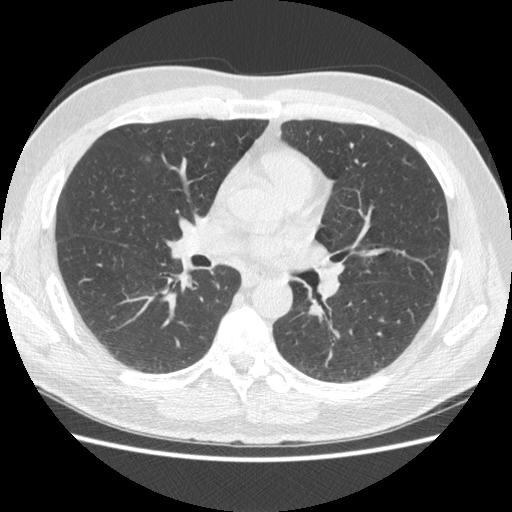
Axial slice 271 of 477 of a chest CT (slice 1 is the lowest), reconstructed with the STANDARD kernel at 120 kVp; 1.25 mm slice thickness and 360 mm image width.
Pulmonary nodule, outlined by three of the four readers, two of them on this slice. Box on this slice left=144, top=156, right=153, bottom=162, the union of the readers' outlines on this slice; longest diameter on this slice 4.0–6.7 mm across the two outlines. Ratings across the readers, for the whole nodule: texture 5/5 (solid), all three readers agreeing; margin from 4/5 to 5/5 (circumscribed) across the three readers; sphericity from 2/5 to 5/5 (round) across the three readers; calcification absent, all three readers agreeing; internal structure soft tissue from all three readers; subtlety from 3/5 to 5/5 across the three readers; malignancy likelihood 2–3/5 (the readers disagree). Scale key (1–5): texture non-solid→solid, margin indistinct→circumscribed, sphericity linear→round, subtlety extremely subtle→obvious, malignancy likelihood highly unlikely→highly suspicious of cancer. Box edges are in pixels from the top-left corner of the image.